One axial slice (58 of 113, counting up from the lowest) of a chest CT acquired at 120 kVp with the STANDARD kernel; the image is 360 mm wide and the slice is 2.50 mm thick.
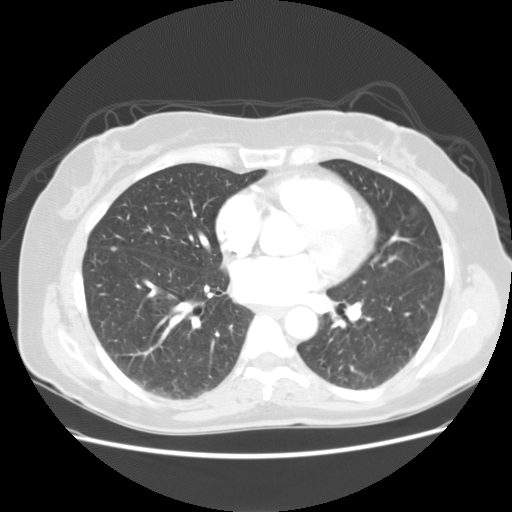
Pulmonary nodule, outlined by three of the four readers. Box on this slice left=111, top=246, right=117, bottom=251, the union of the readers' outlines on this slice; longest diameter on this slice 4.5 mm on average over the three outlines (4.4–4.7 mm). Ratings, by the readers' most common answer with dissent counted, for the whole nodule: texture 5/5 (solid), all three readers agreeing; margin 4/5 by two of three readers; the rest gave 5/5 (circumscribed) (one); most readers (two of three) put sphericity at 4/5, others 5/5 (round) (one); calcification absent from all three readers; internal structure soft tissue from all three readers; subtlety split among the readers: 3/5 (one), 4/5 (one), 5/5 (one); malignancy likelihood 3/5, all three readers agreeing. Scale key (1–5): texture non-solid→solid, margin indistinct→circumscribed, sphericity linear→round, subtlety extremely subtle→obvious, malignancy likelihood highly unlikely→highly suspicious of cancer. Box edges are in pixels from the top-left corner of the image.